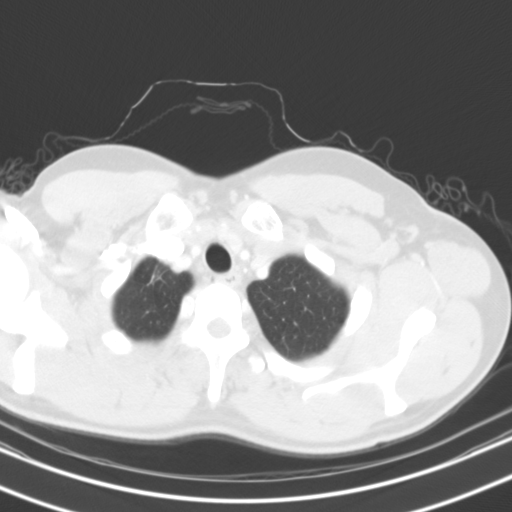
Axial slice 105 of 123 of a chest CT (slice 1 is the lowest), reconstructed with the B31s kernel at 130 kVp; 3.00 mm slice thickness and 331 mm image width.
Pulmonary nodule at left=148, top=274, right=161, bottom=285 (box = that reader's outline on this slice), outlined by one of the four readers; longest diameter on this slice 9.7 mm. That reader's ratings, for the whole nodule: texture 5/5 (solid); margin 3/5; sphericity 5/5 (round); calcification absent; internal structure soft tissue; subtlety 3/5; malignancy likelihood 2/5. Scale key (1–5): texture non-solid→solid, margin indistinct→circumscribed, sphericity linear→round, subtlety extremely subtle→obvious, malignancy likelihood highly unlikely→highly suspicious of cancer. Box edges are in pixels from the top-left corner of the image.